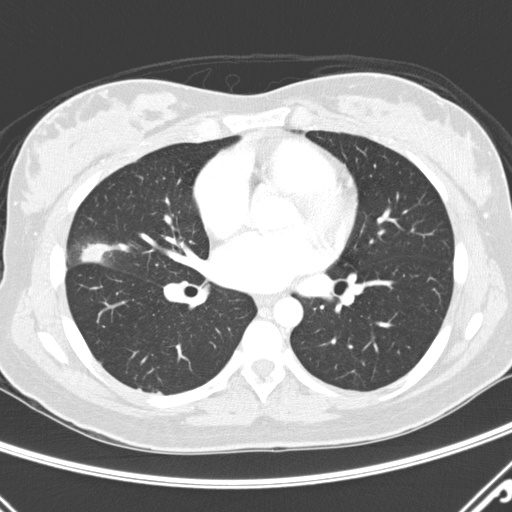
This is axial slice 143 of 290 (slice 1 is the lowest) of a chest CT; the image is 332 mm wide and the slice is 2.00 mm thick. Pulmonary nodule outlined by all four readers; box left=79, top=242, right=129, bottom=264 (the union of the readers' outlines on this slice); median longest diameter on this slice 22.7 mm (readers' outlines 18.6–32.7 mm). Ratings, median across the readers with their spread, for the whole nodule: median texture 4/5 (readers ranged 3/5 (part-solid) to 5/5 (solid)); margin 1.5/5 at the median of four readers, spread 1/5 (indistinct) to 3/5; median sphericity 3/5 (ovoid) (readers ranged 2/5 to 4/5); calcification absent from all four readers; internal structure soft tissue, all four readers agreeing; subtlety 5/5 from all four readers; malignancy likelihood 4/5 at the median of four readers, spread 3–5. Scale key (1–5): texture non-solid→solid, margin indistinct→circumscribed, sphericity linear→round, subtlety extremely subtle→obvious, malignancy likelihood highly unlikely→highly suspicious of cancer. Box edges are in pixels from the top-left corner of the image.
Scan settings: 120 kVp, D reconstruction kernel.